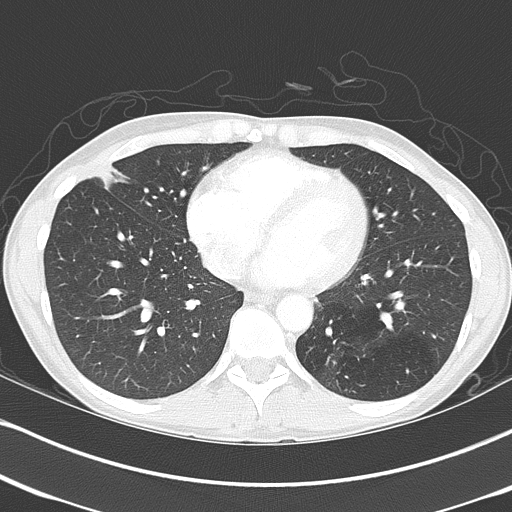
Axial slice 164 of 368 of a chest CT (slice 1 is the lowest), reconstructed with the B70f kernel at 120 kVp; 2.00 mm slice thickness and 319 mm image width.
Pulmonary nodule at left=88, top=165, right=133, bottom=191 (box = the union of the readers' outlines on this slice), outlined by all four readers, three of them on this slice; longest diameter on this slice 19.1 mm on average over the three outlines (11.5–28.4 mm). The readers' prevailing ratings and who disagreed, for the whole nodule: texture 5/5 (solid), all four readers agreeing; margin 4/5 by two of four readers; the rest gave 2/5 (one), 5/5 (circumscribed) (one); sphericity 3/5 (ovoid) by three of four readers; the rest gave 2/5 (one); calcification split among the readers: laminated calcification (one), absent (one), popcorn calcification (one), non-central calcification (one); internal structure soft tissue, all four readers agreeing; subtlety 5/5 from all four readers; malignancy likelihood split among the readers: 1/5 (one), 2/5 (one), 4/5 (one), 5/5 (one). Scale key (1–5): texture non-solid→solid, margin indistinct→circumscribed, sphericity linear→round, subtlety extremely subtle→obvious, malignancy likelihood highly unlikely→highly suspicious of cancer. Box edges are in pixels from the top-left corner of the image.